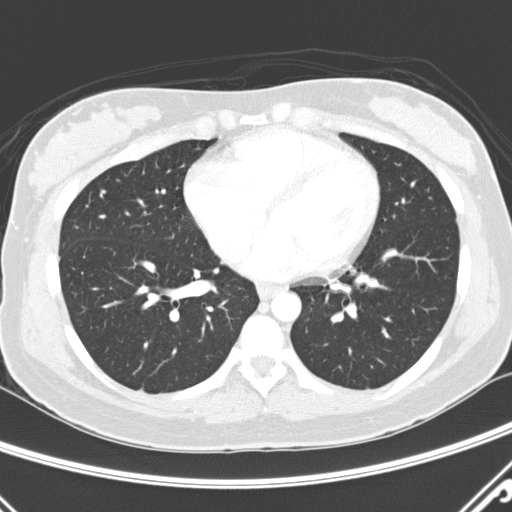
One axial slice (121 of 290, counting up from the lowest) of a chest CT acquired at 120 kVp with the D kernel; the image is 332 mm wide and the slice is 2.00 mm thick.
Pulmonary nodule at left=100, top=189, right=106, bottom=194 (box = the union of the readers' outlines on this slice), outlined by two of the four readers; median longest diameter on this slice 4.2 mm (readers' outlines 3.8–4.7 mm). Ratings, median across the readers with their spread, for the whole nodule: texture 5/5 (solid) from both readers; margin 5/5 (circumscribed) from both readers; median sphericity 4/5 (readers ranged 3/5 (ovoid) to 5/5 (round)); calcification absent, both readers agreeing; internal structure soft tissue from both readers; median subtlety 4/5 (readers ranged 3–5); malignancy likelihood 2/5 at the median of two readers, spread 1–3. Scale key (1–5): texture non-solid→solid, margin indistinct→circumscribed, sphericity linear→round, subtlety extremely subtle→obvious, malignancy likelihood highly unlikely→highly suspicious of cancer. Box edges are in pixels from the top-left corner of the image.